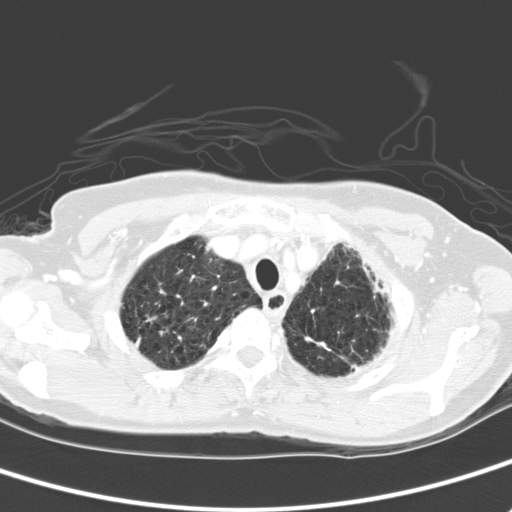
Chest CT, axial plane, 120 kVp, kernel D. Slice 222/280 from the bottom of the scan; thickness 2.00 mm; image width 314 mm.
Pulmonary nodule at left=135, top=337, right=142, bottom=347 (box = the union of the readers' outlines on this slice), outlined by all four readers; median longest diameter on this slice 6.2 mm (readers' outlines 4.9–7.0 mm). Ratings, median across the readers with their spread, for the whole nodule: median texture 4.5/5 (readers ranged 3/5 (part-solid) to 5/5 (solid)); margin 2.5/5 at the median of four readers, spread 1/5 (indistinct) to 5/5 (circumscribed); median sphericity 2.5/5 (readers ranged 2/5 to 4/5); calcification absent, all four readers agreeing; internal structure soft tissue from all four readers; median subtlety 4.5/5 (readers ranged 2–5); malignancy likelihood 4/5 at the median of four readers, spread 3–5. Scale key (1–5): texture non-solid→solid, margin indistinct→circumscribed, sphericity linear→round, subtlety extremely subtle→obvious, malignancy likelihood highly unlikely→highly suspicious of cancer. Box edges are in pixels from the top-left corner of the image.